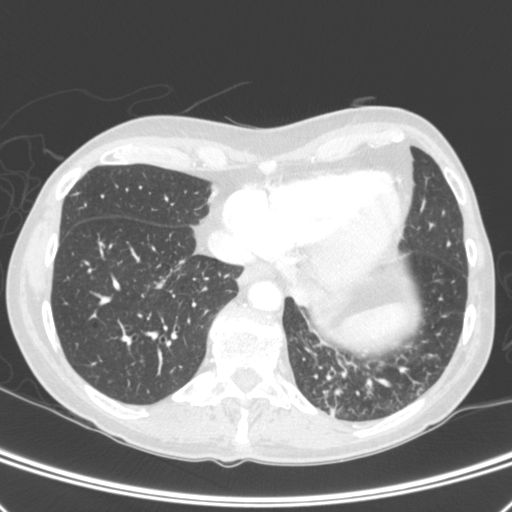
One axial slice (102 of 392, counting up from the lowest) of a chest CT acquired at 120 kVp with the C kernel; the image is 327 mm wide and the slice is 1.50 mm thick.
Pulmonary nodule at left=155, top=282, right=164, bottom=290 (box = the union of the readers' outlines on this slice), outlined by three of the four readers; longest diameter on this slice 6.4–6.6 mm across the three outlines. The readers' ratings, as ranges where they differ, for the whole nodule: texture 5/5 (solid), all three readers agreeing; margin from 3/5 to 5/5 (circumscribed) across the three readers; sphericity 3/5 (ovoid), all three readers agreeing; calcification absent, all three readers agreeing; internal structure soft tissue, all three readers agreeing; subtlety 4–5/5 (the readers disagree); malignancy likelihood 2–4/5 (the readers disagree). Scale key (1–5): texture non-solid→solid, margin indistinct→circumscribed, sphericity linear→round, subtlety extremely subtle→obvious, malignancy likelihood highly unlikely→highly suspicious of cancer. Box edges are in pixels from the top-left corner of the image.